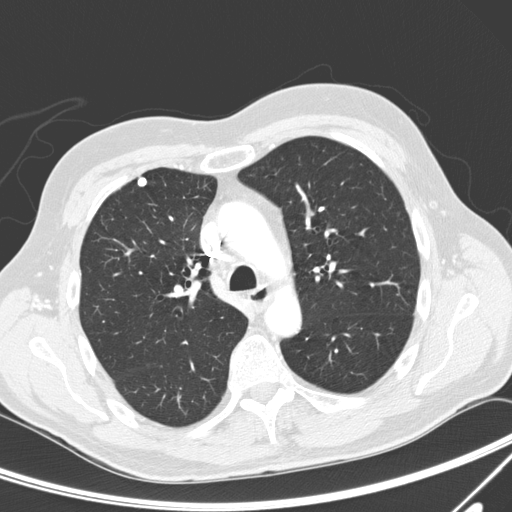
One axial slice (186 of 300, counting up from the lowest) of a chest CT acquired at 120 kVp with the D kernel; the image is 347 mm wide and the slice is 2.00 mm thick.
Pulmonary nodule at left=136, top=177, right=147, bottom=187 (box = the union of the readers' outlines on this slice), outlined by all four readers; longest diameter on this slice 7.3–7.7 mm across the four outlines. The readers' ratings, as ranges where they differ, for the whole nodule: texture 5/5 (solid) from all four readers; margin from 4/5 to 5/5 (circumscribed) across the four readers; sphericity from 3/5 (ovoid) to 5/5 (round) across the four readers; calcification: solid calcification (three), absent (one); internal structure soft tissue from all four readers; subtlety 5/5, all four readers agreeing; malignancy likelihood from 1/5 to 3/5 across the four readers. Scale key (1–5): texture non-solid→solid, margin indistinct→circumscribed, sphericity linear→round, subtlety extremely subtle→obvious, malignancy likelihood highly unlikely→highly suspicious of cancer. Box edges are in pixels from the top-left corner of the image.